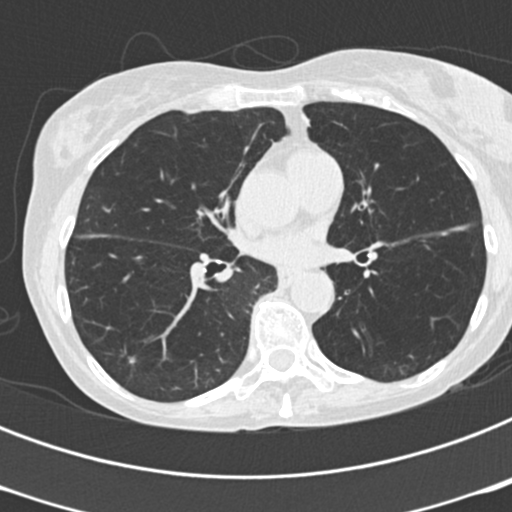
Axial chest CT slice 107 of 199 (counted from the lowest slice); tube voltage 120 kVp, convolution kernel B30f; slices 2.00 mm thick, image width 290 mm.
Pulmonary nodule outlined by all four readers, three of them on this slice; box left=127, top=354, right=137, bottom=364 (the union of the readers' outlines on this slice); longest diameter on this slice 5.4 mm on average over the three outlines (4.4–6.5 mm). The readers' prevailing ratings and who disagreed, for the whole nodule: texture 4/5 by three of four readers; the rest gave 5/5 (solid) (one); margin 4/5 by two of four readers; the rest gave 2/5 (one), 3/5 (one); sphericity split among the readers: 2/5 (one), 3/5 (ovoid) (one), 4/5 (one), 5/5 (round) (one); calcification absent from all four readers; internal structure soft tissue from all four readers; subtlety 5/5 by two of four readers; the rest gave 3/5 (one), 4/5 (one); malignancy likelihood 5/5 by two of four readers; the rest gave 3/5 (one), 4/5 (one). Scale key (1–5): texture non-solid→solid, margin indistinct→circumscribed, sphericity linear→round, subtlety extremely subtle→obvious, malignancy likelihood highly unlikely→highly suspicious of cancer. Box edges are in pixels from the top-left corner of the image.